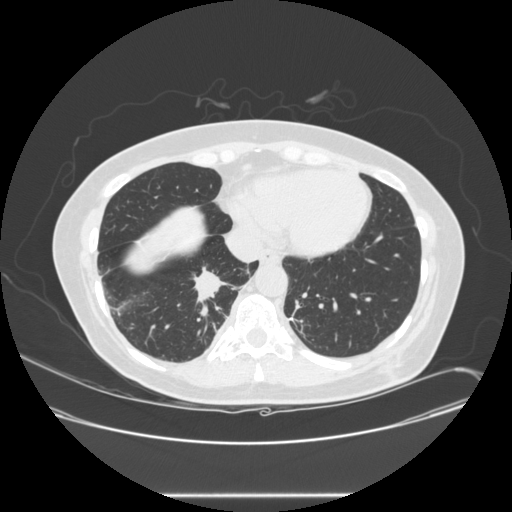
Axial slice 97 of 257 of a chest CT (slice 1 is the lowest), reconstructed with the STANDARD kernel at 120 kVp; 1.25 mm slice thickness and 400 mm image width.
Pulmonary nodule, outlined by all four readers. Box on this slice left=189, top=266, right=239, bottom=316, the union of the readers' outlines on this slice; median longest diameter on this slice 28.5 mm (readers' outlines 26.4–40.2 mm). Ratings, median across the readers with their spread, for the whole nodule: texture 5/5 (solid) from all four readers; median margin 4.5/5 (readers ranged 1/5 (indistinct) to 5/5 (circumscribed)); sphericity 3.5/5 at the median of four readers, spread 3/5 (ovoid) to 4/5; calcification absent from all four readers; internal structure soft tissue, all four readers agreeing; subtlety 5/5 from all four readers; malignancy likelihood 5/5 from all four readers. Scale key (1–5): texture non-solid→solid, margin indistinct→circumscribed, sphericity linear→round, subtlety extremely subtle→obvious, malignancy likelihood highly unlikely→highly suspicious of cancer. Box edges are in pixels from the top-left corner of the image.